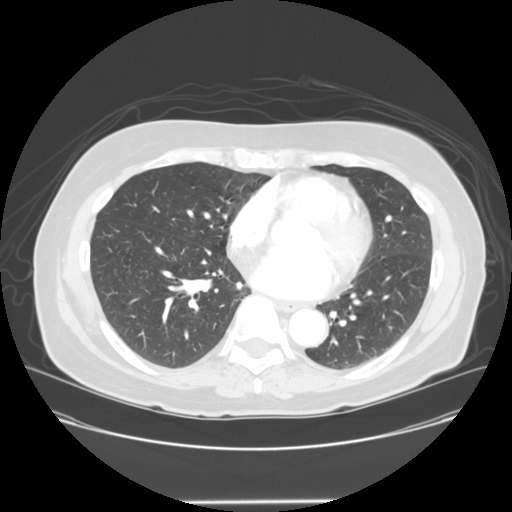
Axial chest CT slice 63 of 138 (counted from the lowest slice); tube voltage 120 kVp, convolution kernel STANDARD; slices 2.50 mm thick, image width 400 mm.
This slice carries no reader outline of a nodule 3 mm or larger.